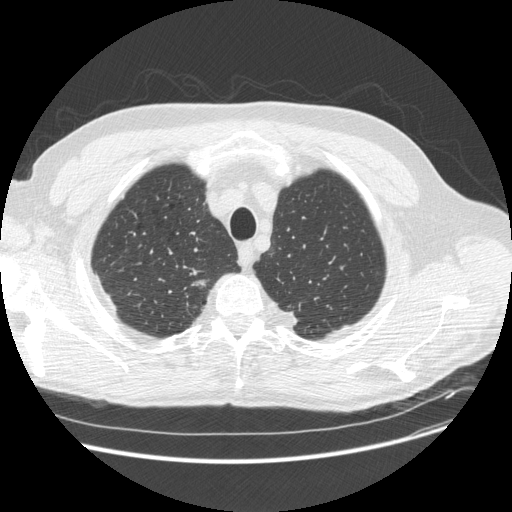
Axial chest CT slice 451 of 513 (counted from the lowest slice); 1.25 mm thick, image width 380 mm. Pulmonary nodule, outlined by all four readers. Box on this slice left=190, top=277, right=209, bottom=287, the union of the readers' outlines on this slice; median longest diameter on this slice 10.9 mm (readers' outlines 7.5–15.6 mm). Ratings, median across the readers with their spread, for the whole nodule: texture 4.5/5 at the median of four readers, spread 4/5 to 5/5 (solid); median margin 4/5 (readers ranged 2/5 to 5/5 (circumscribed)); sphericity 3.5/5 at the median of four readers, spread 2/5 to 5/5 (round); calcification absent from all four readers; internal structure soft tissue from all four readers; subtlety 4.5/5 at the median of four readers, spread 3–5; malignancy likelihood 4.5/5 at the median of four readers, spread 4–5. Scale key (1–5): texture non-solid→solid, margin indistinct→circumscribed, sphericity linear→round, subtlety extremely subtle→obvious, malignancy likelihood highly unlikely→highly suspicious of cancer. Box edges are in pixels from the top-left corner of the image.
Scan settings: 120 kVp, STANDARD reconstruction kernel.